Axial slice 366 of 529 of a chest CT (slice 1 is the lowest), reconstructed with the B30f kernel at 120 kVp; 0.75 mm slice thickness and 360 mm image width.
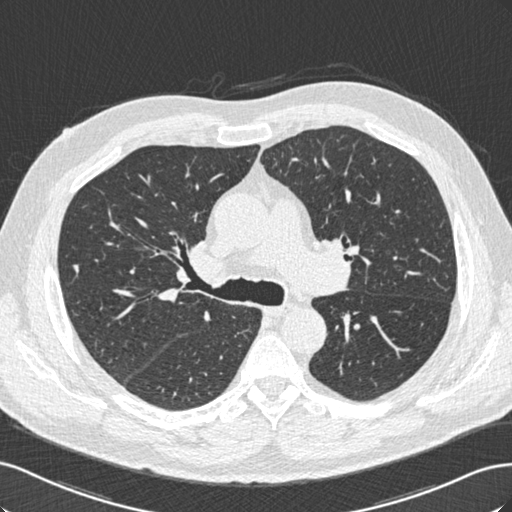
Pulmonary nodule, outlined by one of the four readers. Box on this slice left=74, top=266, right=78, bottom=272, that reader's outline on this slice; longest diameter on this slice 5.1 mm. That reader's ratings, for the whole nodule: texture 5/5 (solid); margin 5/5 (circumscribed); sphericity 3/5 (ovoid); calcification absent; internal structure soft tissue; subtlety 5/5; malignancy likelihood 3/5. Scale key (1–5): texture non-solid→solid, margin indistinct→circumscribed, sphericity linear→round, subtlety extremely subtle→obvious, malignancy likelihood highly unlikely→highly suspicious of cancer. Box edges are in pixels from the top-left corner of the image.